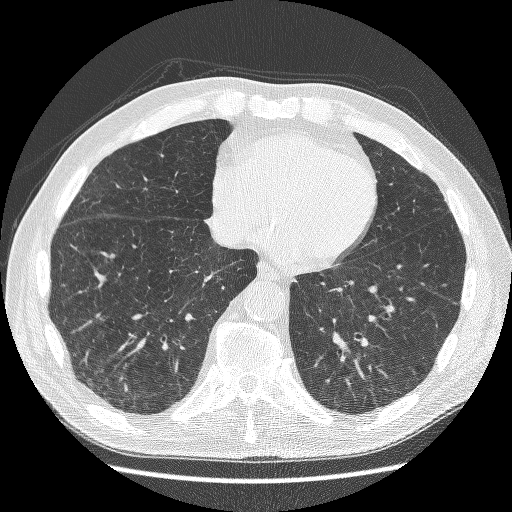
Axial slice 81 of 241 of a chest CT (slice 1 is the lowest), reconstructed with the BONE kernel at 120 kVp; 1.25 mm slice thickness and 360 mm image width.
No nodule 3 mm or larger was outlined here by any reader.